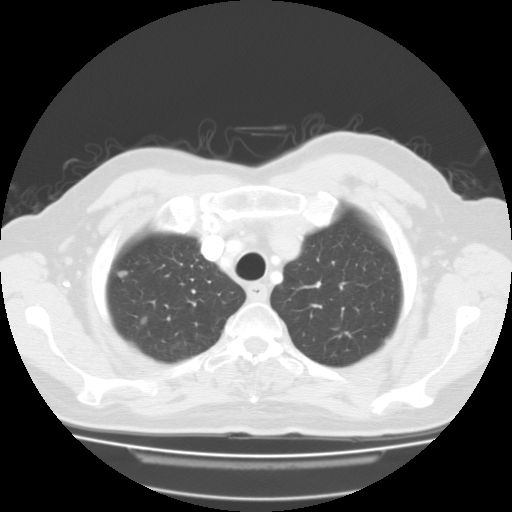
Axial slice 106 of 127 of a chest CT (slice 1 is the lowest), reconstructed with the FC01 kernel at 135 kVp; 3.00 mm slice thickness and 384 mm image width.
Two pulmonary nodules on this slice, listed from the image's left to its right. (1) Pulmonary nodule at left=118, top=272, right=127, bottom=277 (box = the union of the readers' outlines on this slice), outlined by two of the four readers; longest diameter on this slice 7.1 mm across the two outlines. The readers' ratings, as ranges where they differ, for the whole nodule: texture 5/5 (solid) from both readers; margin from 3/5 to 5/5 (circumscribed) across the two readers; sphericity 3/5 (ovoid) from both readers; calcification absent, both readers agreeing; internal structure soft tissue from both readers; subtlety rated between 4 and 5 out of 5 by the two readers; malignancy likelihood from 2/5 to 3/5 across the two readers. (2) Pulmonary nodule at left=141, top=316, right=149, bottom=325 (box = the union of the readers' outlines on this slice), outlined by three of the four readers, two of them on this slice; median longest diameter on this slice 7.0 mm (readers' outlines 5.9–8.1 mm). Median ratings and the readers' spread, for the whole nodule: median texture 5/5 (solid) (readers ranged 3/5 (part-solid) to 5/5 (solid)); margin 4/5 at the median of three readers, spread 3/5 to 4/5; sphericity 4/5 from all three readers; calcification absent, all three readers agreeing; internal structure soft tissue from all three readers; median subtlety 4/5 (readers ranged 2–5); malignancy likelihood 3/5 at the median of three readers, spread 2–3. Scale key (1–5): texture non-solid→solid, margin indistinct→circumscribed, sphericity linear→round, subtlety extremely subtle→obvious, malignancy likelihood highly unlikely→highly suspicious of cancer. Box edges are in pixels from the top-left corner of the image.